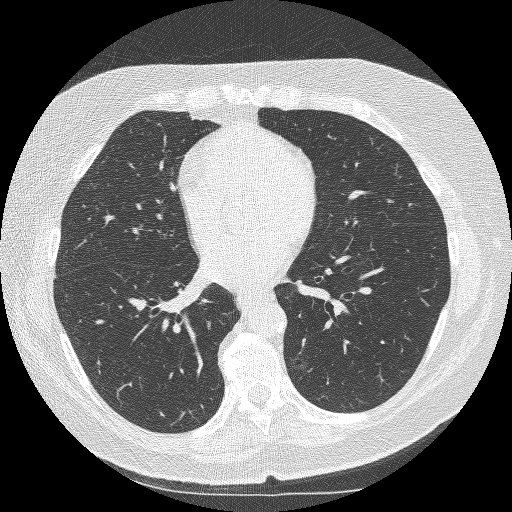
Axial chest CT slice 134 of 253 (counted from the lowest slice); tube voltage 120 kVp, convolution kernel BONE; slices 1.25 mm thick, image width 320 mm.
Pulmonary nodule at left=292, top=356, right=309, bottom=373 (box = the union of the readers' outlines on this slice), outlined by two of the four readers; longest diameter on this slice 11.9 mm on average over the two outlines (11.7–12.0 mm). The readers' prevailing ratings and who disagreed, for the whole nodule: texture 1/5 (non-solid) from both readers; margin 1/5 (indistinct) from both readers; sphericity split among the readers: 3/5 (ovoid) (one), 5/5 (round) (one); calcification absent from both readers; internal structure soft tissue, both readers agreeing; subtlety split among the readers: 1/5 (one), 3/5 (one); malignancy likelihood split among the readers: 3/5 (one), 4/5 (one). Scale key (1–5): texture non-solid→solid, margin indistinct→circumscribed, sphericity linear→round, subtlety extremely subtle→obvious, malignancy likelihood highly unlikely→highly suspicious of cancer. Box edges are in pixels from the top-left corner of the image.